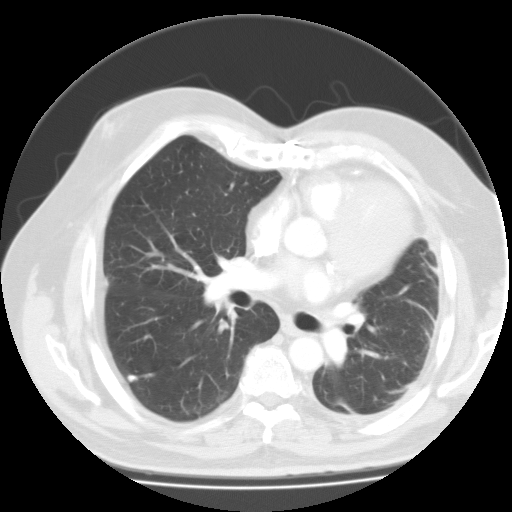
Axial slice 67 of 111 of a chest CT (slice 1 is the lowest), reconstructed with the FC01 kernel at 135 kVp; 3.00 mm slice thickness and 394 mm image width.
Pulmonary nodule at left=127, top=375, right=136, bottom=382 (box = the union of the readers' outlines on this slice), outlined by all four readers; the four outlines give a longest diameter on this slice between 6.3 and 7.6 mm. Ratings across the readers, for the whole nodule: texture 5/5 (solid), all four readers agreeing; margin 5/5 (circumscribed), all four readers agreeing; sphericity from 4/5 to 5/5 (round) across the four readers; calcification solid calcification from all four readers; internal structure soft tissue, all four readers agreeing; subtlety 4–5/5 (the readers disagree); malignancy likelihood 1/5, all four readers agreeing. Scale key (1–5): texture non-solid→solid, margin indistinct→circumscribed, sphericity linear→round, subtlety extremely subtle→obvious, malignancy likelihood highly unlikely→highly suspicious of cancer. Box edges are in pixels from the top-left corner of the image.